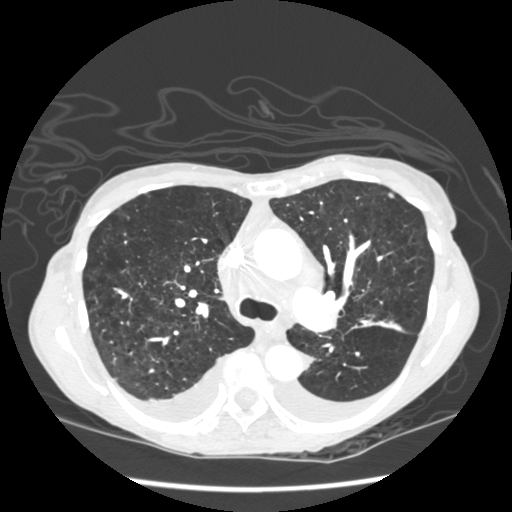
One axial slice (148 of 233, counting up from the lowest) of a chest CT acquired at 120 kVp with the STANDARD kernel; the image is 340 mm wide and the slice is 1.25 mm thick.
Pulmonary nodule at left=388, top=193, right=394, bottom=198 (box = that reader's outline on this slice), outlined by one of the four readers; longest diameter on this slice 4.8 mm. That reader's ratings, for the whole nodule: texture 5/5 (solid); margin 4/5; sphericity 3/5 (ovoid); calcification absent; internal structure soft tissue; subtlety 2/5; malignancy likelihood 2/5. Scale key (1–5): texture non-solid→solid, margin indistinct→circumscribed, sphericity linear→round, subtlety extremely subtle→obvious, malignancy likelihood highly unlikely→highly suspicious of cancer. Box edges are in pixels from the top-left corner of the image.